Chest CT, axial plane, 120 kVp, kernel STANDARD. Slice 108/141 from the bottom of the scan; thickness 2.50 mm; image width 320 mm.
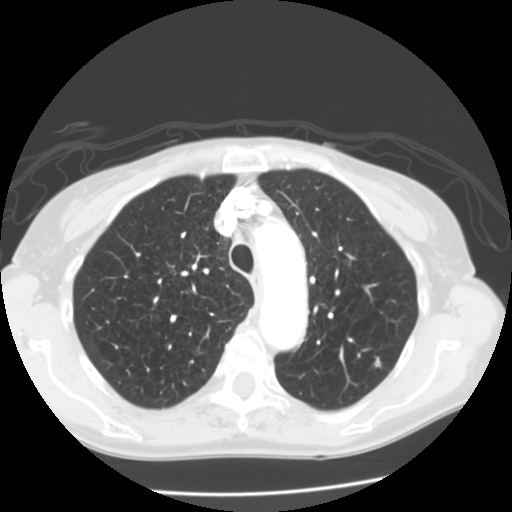
Pulmonary nodule, outlined by three of the four readers. Box on this slice left=370, top=356, right=383, bottom=370, the union of the readers' outlines on this slice; median longest diameter on this slice 8.5 mm (readers' outlines 7.0–9.9 mm). Median ratings and the readers' spread, for the whole nodule: median texture 5/5 (solid) (readers ranged 4/5 to 5/5 (solid)); margin 4/5, all three readers agreeing; median sphericity 3/5 (ovoid) (readers ranged 2/5 to 5/5 (round)); calcification absent, all three readers agreeing; internal structure soft tissue, all three readers agreeing; subtlety 4/5 at the median of three readers, spread 3–5; malignancy likelihood 4/5 at the median of three readers, spread 3–4. Scale key (1–5): texture non-solid→solid, margin indistinct→circumscribed, sphericity linear→round, subtlety extremely subtle→obvious, malignancy likelihood highly unlikely→highly suspicious of cancer. Box edges are in pixels from the top-left corner of the image.